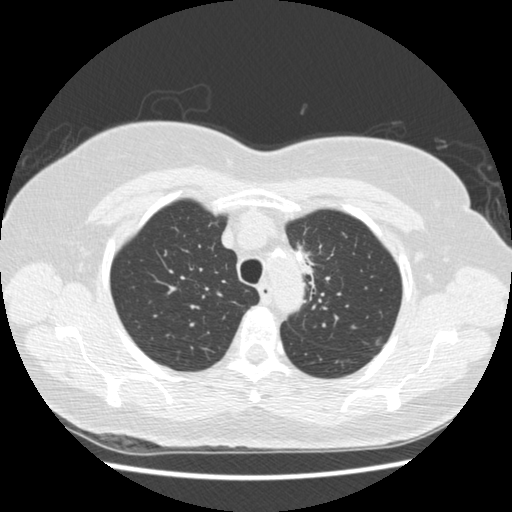
Slice 348/445 of a chest CT, counting up from the lowest; image width 330 mm, slice thickness 1.25 mm. Two pulmonary nodules on this slice, listed from the image's left to its right. (1) Pulmonary nodule, outlined by one of the four readers. Box on this slice left=295, top=246, right=312, bottom=275, that reader's outline on this slice; longest diameter on this slice 20.8 mm. Ratings by that reader, for the whole nodule: texture 5/5 (solid); margin 2/5; sphericity 2/5; calcification absent; internal structure soft tissue; subtlety 5/5; malignancy likelihood 4/5. (2) Pulmonary nodule, outlined by all four readers. Box on this slice left=375, top=338, right=383, bottom=347, the union of the readers' outlines on this slice; median longest diameter on this slice 4.4 mm (readers' outlines 2.9–6.3 mm). Median ratings and the readers' spread, for the whole nodule: median texture 2/5 (readers ranged 1/5 (non-solid) to 4/5); margin 4/5 at the median of four readers, spread 2/5 to 5/5 (circumscribed); median sphericity 4/5 (readers ranged 3/5 (ovoid) to 5/5 (round)); calcification absent from all four readers; internal structure soft tissue, all four readers agreeing; median subtlety 3/5 (readers ranged 3–5); median malignancy likelihood 4/5 (readers ranged 2–5). Scale key (1–5): texture non-solid→solid, margin indistinct→circumscribed, sphericity linear→round, subtlety extremely subtle→obvious, malignancy likelihood highly unlikely→highly suspicious of cancer. Box edges are in pixels from the top-left corner of the image.
Scan settings: 120 kVp, STANDARD reconstruction kernel.